Chest CT, axial plane, 140 kVp, kernel BONE. Slice 90/127 from the bottom of the scan; thickness 2.50 mm; image width 300 mm.
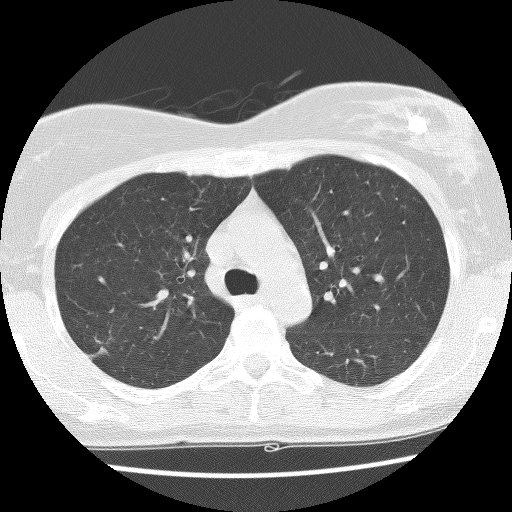
Pulmonary nodule, outlined by two of the four readers, one of them on this slice. Box on this slice left=107, top=340, right=112, bottom=347, the one reader's outline on this slice; longest diameter on this slice 4.7 mm. Ratings across the readers, for the whole nodule: texture 3/5 (part-solid) from both readers; margin 1/5 (indistinct), both readers agreeing; sphericity 2/5, both readers agreeing; calcification absent from both readers; internal structure soft tissue, both readers agreeing; subtlety 4/5 from both readers; malignancy likelihood 3/5 from both readers. Scale key (1–5): texture non-solid→solid, margin indistinct→circumscribed, sphericity linear→round, subtlety extremely subtle→obvious, malignancy likelihood highly unlikely→highly suspicious of cancer. Box edges are in pixels from the top-left corner of the image.